Axial chest CT slice 208 of 280 (counted from the lowest slice); tube voltage 120 kVp, convolution kernel B; slices 2.00 mm thick, image width 346 mm.
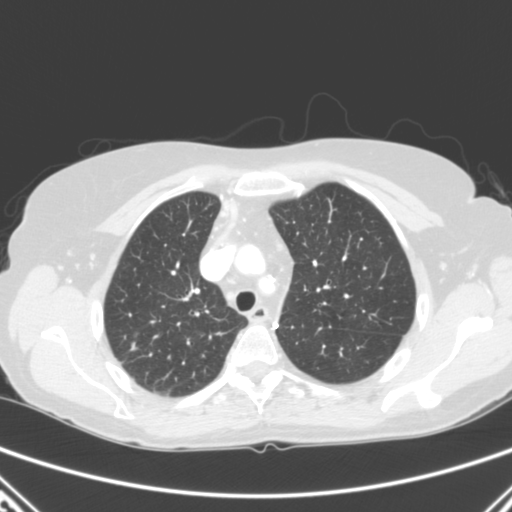
Pulmonary nodule at left=131, top=343, right=136, bottom=350 (box = the one reader's outline on this slice), outlined three times (the source holds two more outlines, not used), one of them on this slice; longest diameter on this slice 5.4 mm. The readers' ratings, as ranges where they differ, for the whole nodule: texture from 4/5 to 5/5 (solid) across the three readers; margin from 3/5 to 4/5 across the three readers; sphericity from 2/5 to 5/5 (round) across the three readers; calcification absent from all three readers; internal structure soft tissue, all three readers agreeing; subtlety 5/5 from all three readers; malignancy likelihood 4–5/5 (the readers disagree). Scale key (1–5): texture non-solid→solid, margin indistinct→circumscribed, sphericity linear→round, subtlety extremely subtle→obvious, malignancy likelihood highly unlikely→highly suspicious of cancer. Box edges are in pixels from the top-left corner of the image.